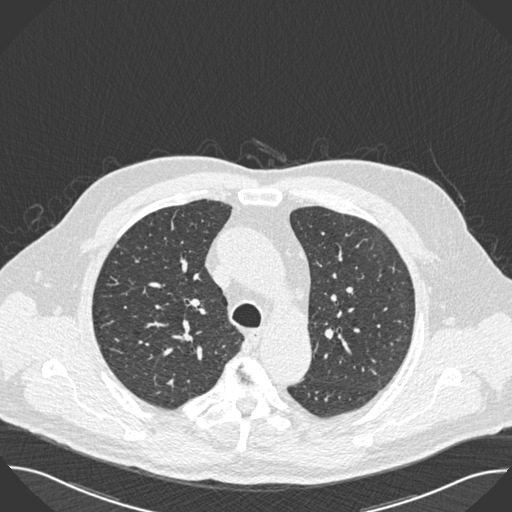
Axial slice 379 of 493 of a chest CT (slice 1 is the lowest), reconstructed with the B30f kernel at 120 kVp; 0.75 mm slice thickness and 390 mm image width.
No nodule 3 mm or larger was outlined here by any reader.